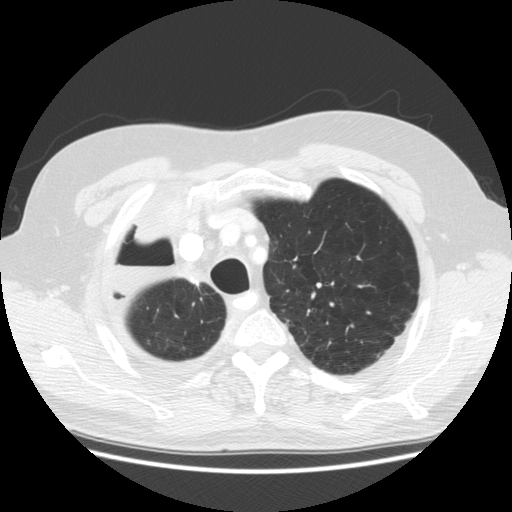
Axial slice 238 of 295 of a chest CT (slice 1 is the lowest), reconstructed with the STANDARD kernel at 120 kVp; 2.50 mm slice thickness and 360 mm image width.
Pulmonary nodule at left=147, top=339, right=151, bottom=346 (box = the one reader's outline on this slice), outlined by all four readers, one of them on this slice; longest diameter on this slice 5.4 mm. Median ratings and the readers' spread, for the whole nodule: texture 5/5 (solid) from all four readers; margin 5/5 (circumscribed) at the median of four readers, spread 3/5 to 5/5 (circumscribed); sphericity 4/5 at the median of four readers, spread 3/5 (ovoid) to 5/5 (round); calcification absent, all four readers agreeing; internal structure soft tissue from all four readers; subtlety 4.5/5 at the median of four readers, spread 2–5; malignancy likelihood 3/5 at the median of four readers, spread 2–3. Scale key (1–5): texture non-solid→solid, margin indistinct→circumscribed, sphericity linear→round, subtlety extremely subtle→obvious, malignancy likelihood highly unlikely→highly suspicious of cancer. Box edges are in pixels from the top-left corner of the image.